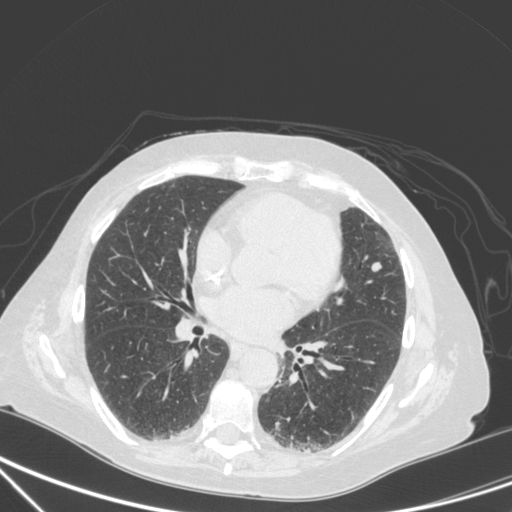
Chest CT, axial plane, 120 kVp, kernel C. Slice 155/350 from the bottom of the scan; thickness 1.50 mm; image width 371 mm.
Pulmonary nodule outlined by all four readers; box left=371, top=261, right=382, bottom=272 (the union of the readers' outlines on this slice); median longest diameter on this slice 8.3 mm (readers' outlines 7.2–10.3 mm). Median ratings and the readers' spread, for the whole nodule: texture 5/5 (solid) at the median of four readers, spread 4/5 to 5/5 (solid); margin 4/5 at the median of four readers, spread 4/5 to 5/5 (circumscribed); sphericity 3.5/5 at the median of four readers, spread 3/5 (ovoid) to 4/5; calcification absent, all four readers agreeing; internal structure soft tissue from all four readers; subtlety 5/5 from all four readers; median malignancy likelihood 3/5 (readers ranged 2–5). Scale key (1–5): texture non-solid→solid, margin indistinct→circumscribed, sphericity linear→round, subtlety extremely subtle→obvious, malignancy likelihood highly unlikely→highly suspicious of cancer. Box edges are in pixels from the top-left corner of the image.